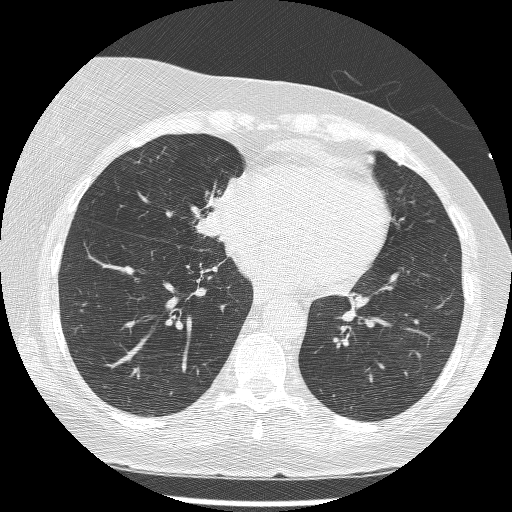
One axial slice (70 of 209, counting up from the lowest) of a chest CT acquired at 120 kVp with the BONE kernel; the image is 316 mm wide and the slice is 1.25 mm thick.
Two pulmonary nodules on this slice, listed from the image's left to its right. (1) Pulmonary nodule outlined by three of the four readers; box left=193, top=212, right=219, bottom=238 (the union of the readers' outlines on this slice); longest diameter on this slice 16.5 mm on average over the three outlines (15.6–17.2 mm). Ratings, by the readers' most common answer with dissent counted, for the whole nodule: texture 5/5 (solid) from all three readers; most readers (two of three) put margin at 5/5 (circumscribed), others 4/5 (one); sphericity 4/5 by two of three readers; the rest gave 3/5 (ovoid) (one); calcification absent, all three readers agreeing; internal structure soft tissue from all three readers; subtlety 5/5 from all three readers; malignancy likelihood 5/5, all three readers agreeing. (2) Pulmonary nodule, outlined by three of the four readers, one of them on this slice. Box on this slice left=397, top=162, right=401, bottom=165, the one reader's outline on this slice; longest diameter on this slice 2.8 mm. Median ratings and the readers' spread, for the whole nodule: texture 5/5 (solid) from all three readers; margin 5/5 (circumscribed), all three readers agreeing; sphericity 4/5 at the median of three readers, spread 3/5 (ovoid) to 4/5; calcification: solid calcification (two), absent (one); internal structure soft tissue, all three readers agreeing; median subtlety 4/5 (readers ranged 3–5); malignancy likelihood 1/5 at the median of three readers, spread 1–2. Scale key (1–5): texture non-solid→solid, margin indistinct→circumscribed, sphericity linear→round, subtlety extremely subtle→obvious, malignancy likelihood highly unlikely→highly suspicious of cancer. Box edges are in pixels from the top-left corner of the image.